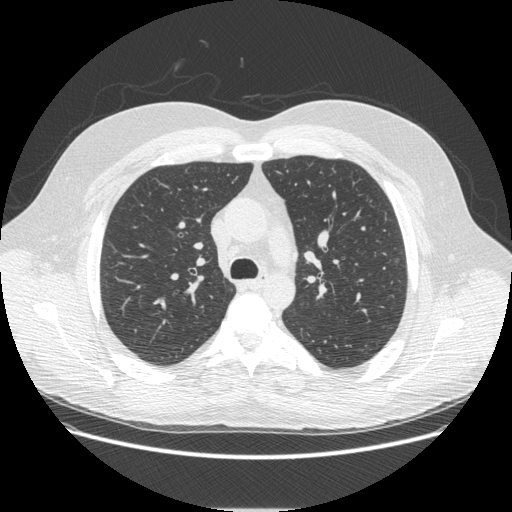
Axial chest CT slice 328 of 497 (counted from the lowest slice); tube voltage 120 kVp, convolution kernel STANDARD; slices 1.25 mm thick, image width 390 mm.
Pulmonary nodule at left=395, top=258, right=400, bottom=264 (box = the union of the readers' outlines on this slice), outlined by all four readers, two of them on this slice; median longest diameter on this slice 4.5 mm (readers' outlines 3.8–5.1 mm). Median ratings and the readers' spread, for the whole nodule: median texture 1/5 (non-solid) (readers ranged 1/5 (non-solid) to 3/5 (part-solid)); median margin 3/5 (readers ranged 2/5 to 4/5); median sphericity 4.5/5 (readers ranged 3/5 (ovoid) to 5/5 (round)); calcification absent, all four readers agreeing; internal structure split among the readers: air (two), soft tissue (two); subtlety 4/5 at the median of four readers, spread 1–5; malignancy likelihood 3/5 at the median of four readers, spread 1–5. Scale key (1–5): texture non-solid→solid, margin indistinct→circumscribed, sphericity linear→round, subtlety extremely subtle→obvious, malignancy likelihood highly unlikely→highly suspicious of cancer. Box edges are in pixels from the top-left corner of the image.